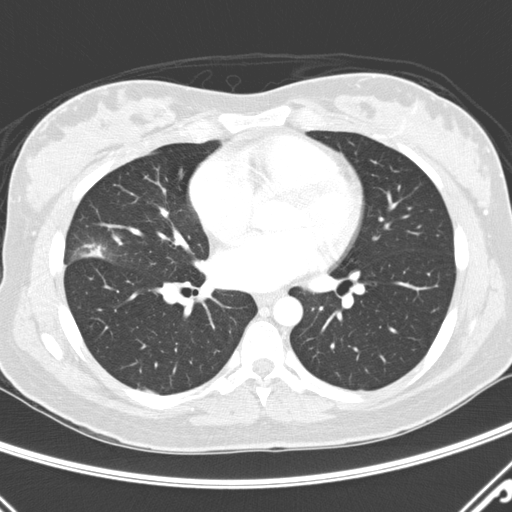
Axial slice 139 of 290 of a chest CT (slice 1 is the lowest), reconstructed with the D kernel at 120 kVp; 2.00 mm slice thickness and 332 mm image width.
Pulmonary nodule, outlined by all four readers. Box on this slice left=72, top=245, right=106, bottom=260, the union of the readers' outlines on this slice; longest diameter on this slice 16.2 mm on average over the four outlines (10.3–22.4 mm). The readers' prevailing ratings and who disagreed, for the whole nodule: texture split among the readers: 3/5 (part-solid) (two), 5/5 (solid) (two); margin 1/5 (indistinct) by two of four readers; the rest gave 2/5 (one), 3/5 (one); sphericity 3/5 (ovoid) by two of four readers; the rest gave 2/5 (one), 4/5 (one); calcification absent, all four readers agreeing; internal structure soft tissue, all four readers agreeing; subtlety 5/5, all four readers agreeing; malignancy likelihood split among the readers: 3/5 (two), 5/5 (two). Scale key (1–5): texture non-solid→solid, margin indistinct→circumscribed, sphericity linear→round, subtlety extremely subtle→obvious, malignancy likelihood highly unlikely→highly suspicious of cancer. Box edges are in pixels from the top-left corner of the image.